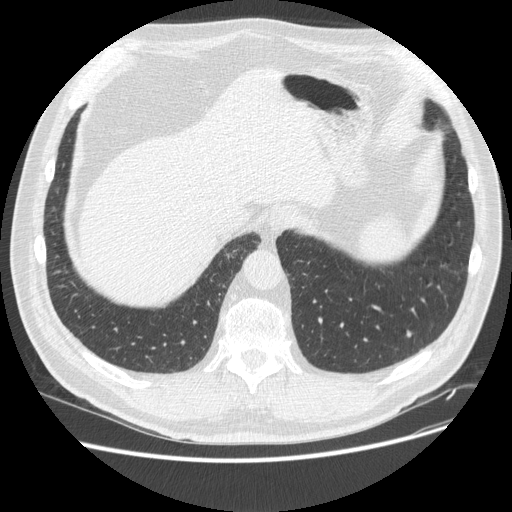
Axial chest CT slice 121 of 513 (counted from the lowest slice); 1.25 mm thick, image width 380 mm. Pulmonary nodule, outlined by one of the four readers. Box on this slice left=405, top=330, right=412, bottom=337, that reader's outline on this slice; longest diameter on this slice 6.0 mm. Ratings by that reader, for the whole nodule: texture 5/5 (solid); margin 4/5; sphericity 4/5; calcification absent; internal structure soft tissue; subtlety 4/5; malignancy likelihood 3/5. Scale key (1–5): texture non-solid→solid, margin indistinct→circumscribed, sphericity linear→round, subtlety extremely subtle→obvious, malignancy likelihood highly unlikely→highly suspicious of cancer. Box edges are in pixels from the top-left corner of the image.
Tube voltage 120 kVp; convolution kernel STANDARD.